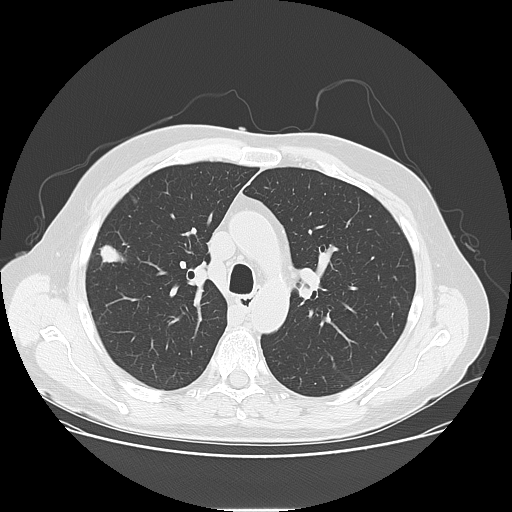
Axial chest CT slice 95 of 141 (counted from the lowest slice); tube voltage 120 kVp, convolution kernel LUNG; slices 2.50 mm thick, image width 390 mm.
Pulmonary nodule, outlined by all four readers. Box on this slice left=98, top=245, right=126, bottom=265, the union of the readers' outlines on this slice; longest diameter on this slice 21.9 mm on average over the four outlines (20.1–23.5 mm). Ratings, by the readers' most common answer with dissent counted, for the whole nodule: texture 5/5 (solid), all four readers agreeing; margin 5/5 (circumscribed) by two of four readers; the rest gave 3/5 (one), 4/5 (one); most readers (three of four) put sphericity at 3/5 (ovoid), others 2/5 (one); calcification absent from all four readers; internal structure soft tissue, all four readers agreeing; subtlety 5/5 from all four readers; malignancy likelihood 5/5 by three of four readers; the rest gave 3/5 (one). Scale key (1–5): texture non-solid→solid, margin indistinct→circumscribed, sphericity linear→round, subtlety extremely subtle→obvious, malignancy likelihood highly unlikely→highly suspicious of cancer. Box edges are in pixels from the top-left corner of the image.